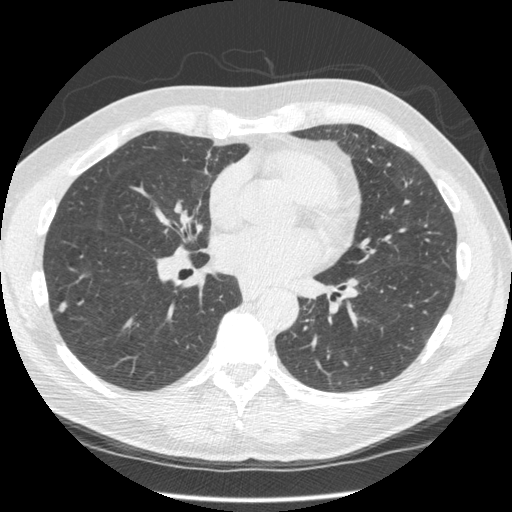
Chest CT, axial plane, 120 kVp, kernel STANDARD. Slice 240/545 from the bottom of the scan; thickness 1.25 mm; image width 360 mm.
Pulmonary nodule outlined by all four readers; box left=54, top=299, right=68, bottom=313 (the union of the readers' outlines on this slice); median longest diameter on this slice 9.4 mm (readers' outlines 8.7–12.4 mm). Median ratings and the readers' spread, for the whole nodule: texture 5/5 (solid), all four readers agreeing; median margin 4/5 (readers ranged 3/5 to 5/5 (circumscribed)); sphericity 3.5/5 at the median of four readers, spread 2/5 to 5/5 (round); calcification absent, all four readers agreeing; internal structure soft tissue from all four readers; median subtlety 3.5/5 (readers ranged 3–5); malignancy likelihood 3/5 at the median of four readers, spread 2–5. Scale key (1–5): texture non-solid→solid, margin indistinct→circumscribed, sphericity linear→round, subtlety extremely subtle→obvious, malignancy likelihood highly unlikely→highly suspicious of cancer. Box edges are in pixels from the top-left corner of the image.